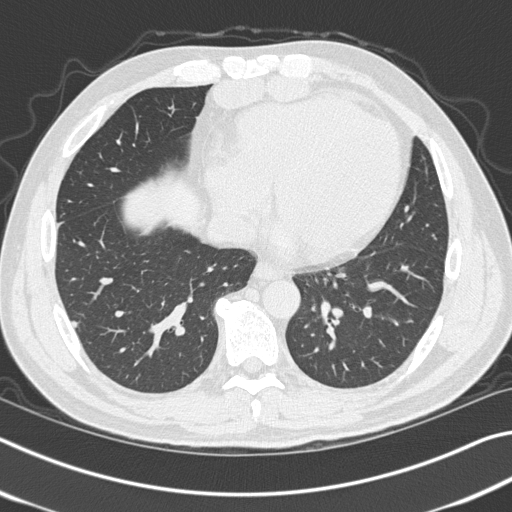
This is axial slice 139 of 327 (slice 1 is the lowest) of a chest CT; the image is 340 mm wide and the slice is 1.00 mm thick. Pulmonary nodule at left=70, top=321, right=77, bottom=329 (box = the union of the readers' outlines on this slice), outlined by two of the four readers; longest diameter on this slice 5.3 mm on average over the two outlines (3.9–6.6 mm). The readers' prevailing ratings and who disagreed, for the whole nodule: texture 5/5 (solid) from both readers; margin split among the readers: 3/5 (one), 5/5 (circumscribed) (one); sphericity 4/5 from both readers; calcification absent, both readers agreeing; internal structure soft tissue from both readers; subtlety 4/5 from both readers; malignancy likelihood split among the readers: 2/5 (one), 3/5 (one). Scale key (1–5): texture non-solid→solid, margin indistinct→circumscribed, sphericity linear→round, subtlety extremely subtle→obvious, malignancy likelihood highly unlikely→highly suspicious of cancer. Box edges are in pixels from the top-left corner of the image.
Scan settings: 120 kVp, B45f reconstruction kernel.